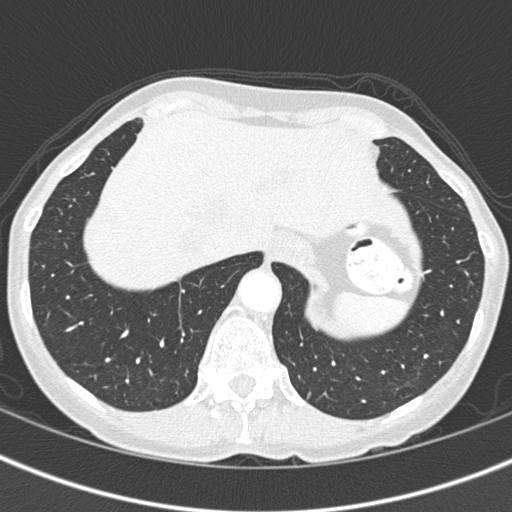
Axial slice 121 of 375 of a chest CT (slice 1 is the lowest), reconstructed with the B45f kernel at 120 kVp; 1.00 mm slice thickness and 300 mm image width.
Pulmonary nodule outlined by one of the four readers; box left=307, top=392, right=311, bottom=397 (that reader's outline on this slice); longest diameter on this slice 3.8 mm. Ratings by that reader, for the whole nodule: texture 4/5; margin 5/5 (circumscribed); sphericity 3/5 (ovoid); calcification absent; internal structure soft tissue; subtlety 4/5; malignancy likelihood 3/5. Scale key (1–5): texture non-solid→solid, margin indistinct→circumscribed, sphericity linear→round, subtlety extremely subtle→obvious, malignancy likelihood highly unlikely→highly suspicious of cancer. Box edges are in pixels from the top-left corner of the image.